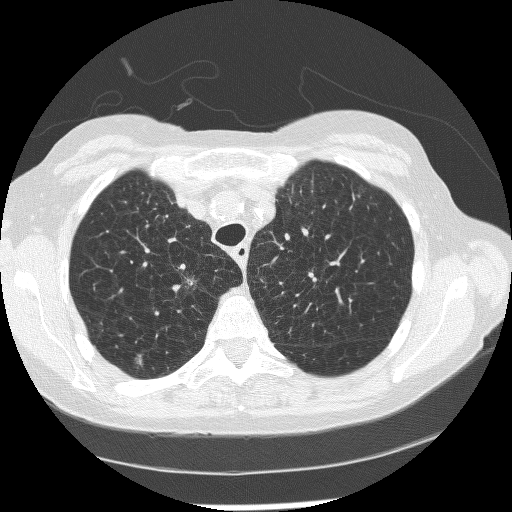
Axial slice 216 of 267 of a chest CT (slice 1 is the lowest), reconstructed with the BONE kernel at 120 kVp; 1.25 mm slice thickness and 305 mm image width.
Pulmonary nodule outlined by all four readers, three of them on this slice; box left=134, top=356, right=143, bottom=365 (the union of the readers' outlines on this slice); median longest diameter on this slice 5.3 mm (readers' outlines 5.1–6.8 mm). Ratings, median across the readers with their spread, for the whole nodule: median texture 5/5 (solid) (readers ranged 4/5 to 5/5 (solid)); margin 4/5 at the median of four readers, spread 3/5 to 4/5; sphericity 3/5 (ovoid) at the median of four readers, spread 2/5 to 3/5 (ovoid); calcification absent, all four readers agreeing; internal structure soft tissue, all four readers agreeing; median subtlety 4.5/5 (readers ranged 3–5); median malignancy likelihood 3/5 (readers ranged 3–4). Scale key (1–5): texture non-solid→solid, margin indistinct→circumscribed, sphericity linear→round, subtlety extremely subtle→obvious, malignancy likelihood highly unlikely→highly suspicious of cancer. Box edges are in pixels from the top-left corner of the image.